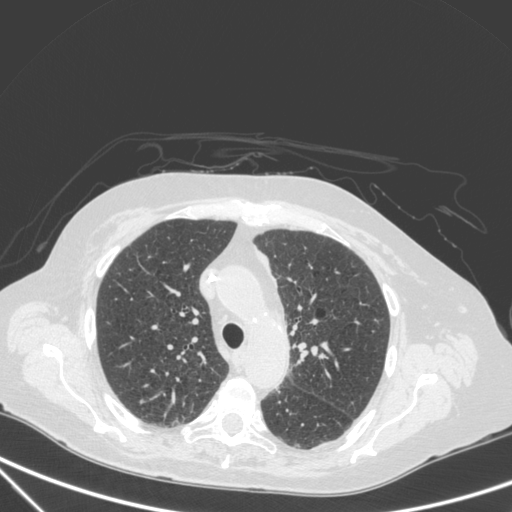
Axial slice 233 of 350 of a chest CT (slice 1 is the lowest), reconstructed with the C kernel at 120 kVp; 1.50 mm slice thickness and 371 mm image width.
Pulmonary nodule outlined by all four readers; box left=317, top=353, right=326, bottom=360 (the union of the readers' outlines on this slice); longest diameter on this slice 5.4 mm on average over the four outlines (3.6–6.8 mm). Ratings, by the readers' most common answer with dissent counted, for the whole nodule: texture 5/5 (solid) from all four readers; margin 4/5, all four readers agreeing; most readers (three of four) put sphericity at 3/5 (ovoid), others 4/5 (one); calcification absent from all four readers; internal structure soft tissue from all four readers; subtlety 5/5 by three of four readers; the rest gave 4/5 (one); malignancy likelihood split among the readers: 2/5 (one), 3/5 (one), 4/5 (one), 5/5 (one). Scale key (1–5): texture non-solid→solid, margin indistinct→circumscribed, sphericity linear→round, subtlety extremely subtle→obvious, malignancy likelihood highly unlikely→highly suspicious of cancer. Box edges are in pixels from the top-left corner of the image.